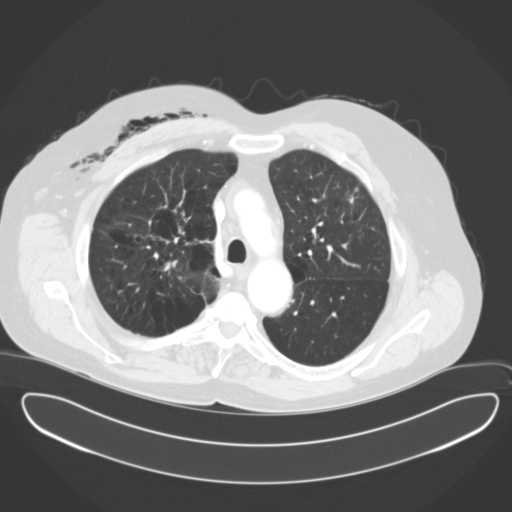
Axial chest CT slice 123 of 153 (counted from the lowest slice); 3.00 mm thick, image width 428 mm. Two pulmonary nodules are outlined on this slice; from the image's left to its right: (1) Pulmonary nodule, outlined by three of the four readers, one of them on this slice. Box on this slice left=323, top=195, right=326, bottom=199, the one reader's outline on this slice; longest diameter on this slice 4.2 mm. The readers' prevailing ratings and who disagreed, for the whole nodule: texture 5/5 (solid) from all three readers; most readers (two of three) put margin at 5/5 (circumscribed), others 4/5 (one); sphericity 5/5 (round) from all three readers; calcification absent from all three readers; internal structure soft tissue, all three readers agreeing; subtlety split among the readers: 3/5 (one), 4/5 (one), 5/5 (one); malignancy likelihood split among the readers: 1/5 (one), 2/5 (one), 3/5 (one). (2) Pulmonary nodule at left=349, top=188, right=360, bottom=204 (box = the union of the readers' outlines on this slice), outlined by three of the four readers, two of them on this slice; median longest diameter on this slice 10.1 mm (readers' outlines 5.3–15.0 mm). Ratings, median across the readers with their spread, for the whole nodule: median texture 5/5 (solid) (readers ranged 4/5 to 5/5 (solid)); median margin 3/5 (readers ranged 2/5 to 4/5); median sphericity 2/5 (readers ranged 2/5 to 3/5 (ovoid)); calcification absent, all three readers agreeing; internal structure soft tissue from all three readers; subtlety 4/5 at the median of three readers, spread 4–5; median malignancy likelihood 2/5 (readers ranged 2–3). Scale key (1–5): texture non-solid→solid, margin indistinct→circumscribed, sphericity linear→round, subtlety extremely subtle→obvious, malignancy likelihood highly unlikely→highly suspicious of cancer. Box edges are in pixels from the top-left corner of the image.
Tube voltage 120 kVp; convolution kernel B31f.